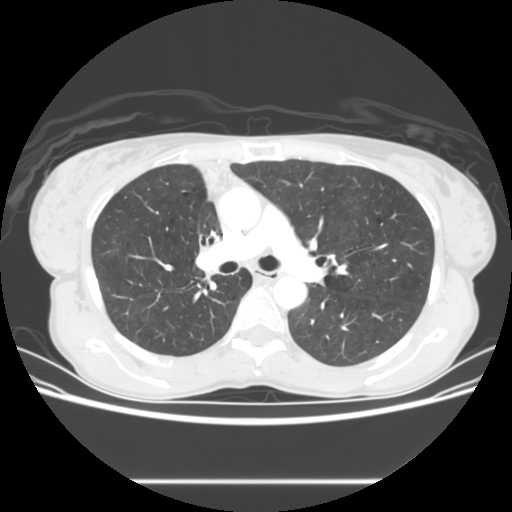
Axial chest CT slice 88 of 133 (counted from the lowest slice); 2.50 mm thick, image width 360 mm. This slice carries no reader outline of a nodule 3 mm or larger.
Acquired at 120 kVp and reconstructed with the STANDARD kernel.